One axial slice (411 of 481, counting up from the lowest) of a chest CT acquired at 120 kVp with the STANDARD kernel; the image is 380 mm wide and the slice is 1.25 mm thick.
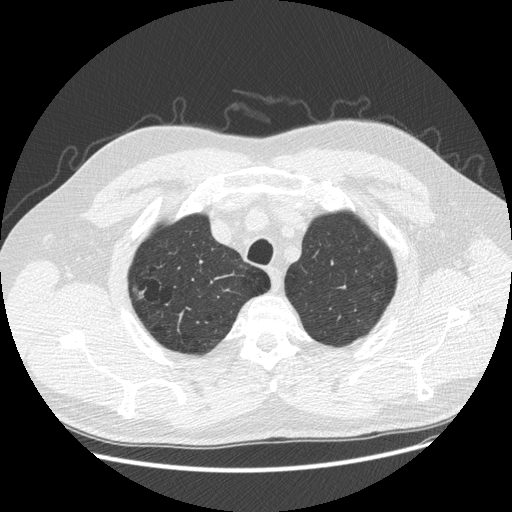
Pulmonary nodule, outlined by two of the four readers. Box on this slice left=132, top=285, right=144, bottom=300, the union of the readers' outlines on this slice; the two outlines give a longest diameter on this slice between 7.9 and 11.4 mm. The readers' ratings, as ranges where they differ, for the whole nodule: texture 1/5 (non-solid), both readers agreeing; margin from 1/5 (indistinct) to 2/5 across the two readers; sphericity from 3/5 (ovoid) to 5/5 (round) across the two readers; calcification absent from both readers; internal structure soft tissue from both readers; subtlety rated between 1 and 2 out of 5 by the two readers; malignancy likelihood from 2/5 to 4/5 across the two readers. Scale key (1–5): texture non-solid→solid, margin indistinct→circumscribed, sphericity linear→round, subtlety extremely subtle→obvious, malignancy likelihood highly unlikely→highly suspicious of cancer. Box edges are in pixels from the top-left corner of the image.